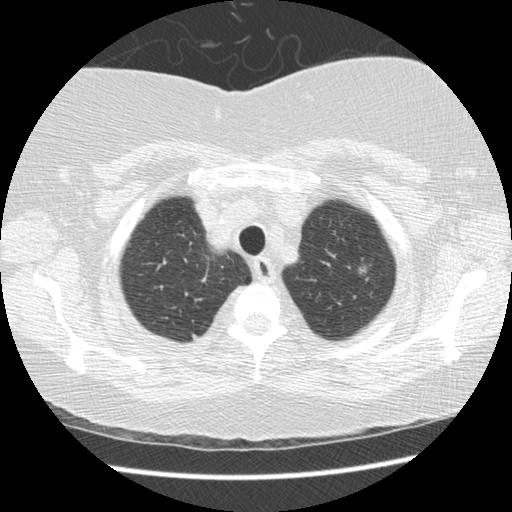
Slice 419/474 of a chest CT, counting up from the lowest; image width 330 mm, slice thickness 1.25 mm. Pulmonary nodule, outlined by three of the four readers. Box on this slice left=358, top=265, right=367, bottom=276, the union of the readers' outlines on this slice; median longest diameter on this slice 7.0 mm (readers' outlines 6.4–7.3 mm). Median ratings and the readers' spread, for the whole nodule: median texture 3/5 (part-solid) (readers ranged 1/5 (non-solid) to 5/5 (solid)); margin 3/5 at the median of three readers, spread 2/5 to 4/5; median sphericity 4/5 (readers ranged 4/5 to 5/5 (round)); calcification absent, all three readers agreeing; internal structure soft tissue, all three readers agreeing; subtlety 5/5 at the median of three readers, spread 4–5; malignancy likelihood 4/5, all three readers agreeing. Scale key (1–5): texture non-solid→solid, margin indistinct→circumscribed, sphericity linear→round, subtlety extremely subtle→obvious, malignancy likelihood highly unlikely→highly suspicious of cancer. Box edges are in pixels from the top-left corner of the image.
Acquired at 120 kVp and reconstructed with the STANDARD kernel.